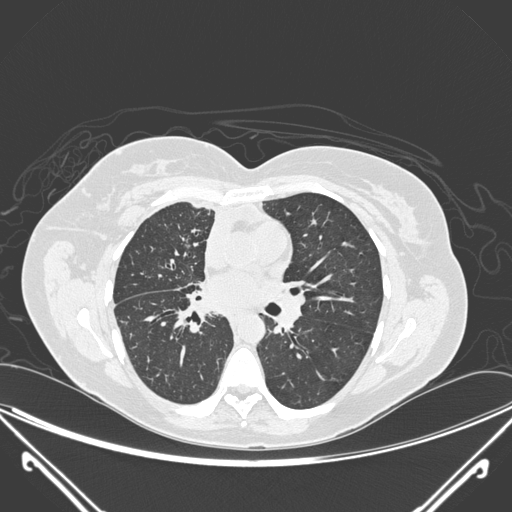
This is axial slice 152 of 275 (slice 1 is the lowest) of a chest CT; the image is 400 mm wide and the slice is 1.00 mm thick. Pulmonary nodule outlined by all four readers, two of them on this slice; box left=181, top=236, right=190, bottom=248 (the union of the readers' outlines on this slice); longest diameter on this slice 1.7–9.5 mm across the two outlines. Ratings across the readers, for the whole nodule: texture 5/5 (solid) from all four readers; margin from 3/5 to 5/5 (circumscribed) across the four readers; sphericity from 2/5 to 5/5 (round) across the four readers; calcification: absent (three), central calcification (one); internal structure soft tissue from all four readers; subtlety 5/5, all four readers agreeing; malignancy likelihood from 1/5 to 5/5 across the four readers. Scale key (1–5): texture non-solid→solid, margin indistinct→circumscribed, sphericity linear→round, subtlety extremely subtle→obvious, malignancy likelihood highly unlikely→highly suspicious of cancer. Box edges are in pixels from the top-left corner of the image.
Tube voltage 120 kVp; convolution kernel D.